One axial slice (93 of 144, counting up from the lowest) of a chest CT acquired at 120 kVp with the STANDARD kernel; the image is 320 mm wide and the slice is 2.50 mm thick.
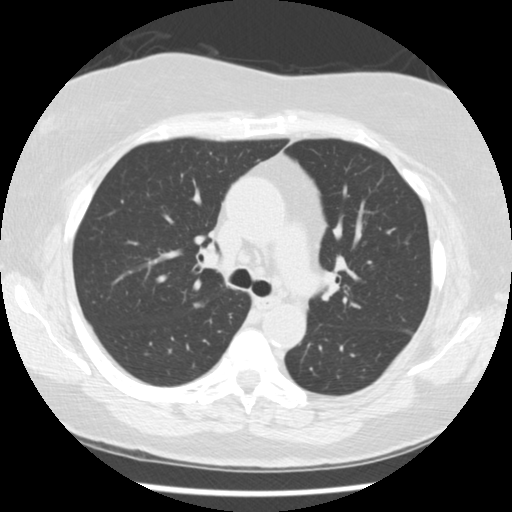
Pulmonary nodule at left=193, top=302, right=204, bottom=308 (box = the union of the readers' outlines on this slice), outlined by two of the four readers; median longest diameter on this slice 5.9 mm (readers' outlines 4.8–7.0 mm). Median ratings and the readers' spread, for the whole nodule: texture 5/5 (solid), both readers agreeing; margin 4/5 from both readers; sphericity 4/5 at the median of two readers, spread 3/5 (ovoid) to 5/5 (round); calcification absent from both readers; internal structure soft tissue, both readers agreeing; subtlety 3.5/5 at the median of two readers, spread 2–5; malignancy likelihood 2.5/5 at the median of two readers, spread 2–3. Scale key (1–5): texture non-solid→solid, margin indistinct→circumscribed, sphericity linear→round, subtlety extremely subtle→obvious, malignancy likelihood highly unlikely→highly suspicious of cancer. Box edges are in pixels from the top-left corner of the image.